One axial slice (351 of 481, counting up from the lowest) of a chest CT acquired at 120 kVp with the STANDARD kernel; the image is 360 mm wide and the slice is 1.25 mm thick.
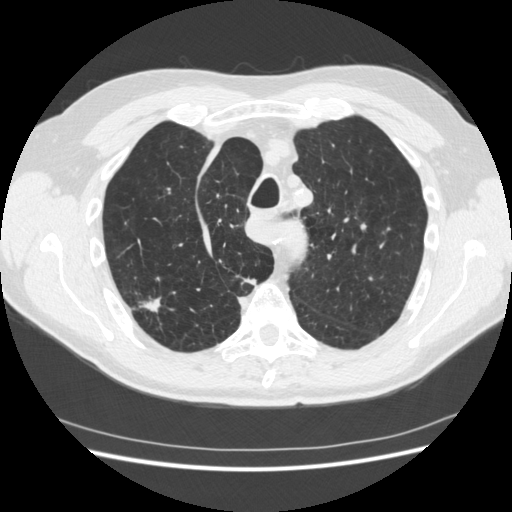
Two pulmonary nodules are outlined on this slice; from the image's left to its right: (1) Pulmonary nodule at left=131, top=294, right=164, bottom=315 (box = the union of the readers' outlines on this slice), outlined by all four readers; longest diameter on this slice 19.7 mm on average over the four outlines (16.7–25.2 mm). Ratings, by the readers' most common answer with dissent counted, for the whole nodule: most readers (three of four) put texture at 5/5 (solid), others 4/5 (one); margin split among the readers: 1/5 (indistinct) (one), 2/5 (one), 3/5 (one), 4/5 (one); sphericity split among the readers: 2/5 (one), 3/5 (ovoid) (one), 4/5 (one), 5/5 (round) (one); calcification absent, all four readers agreeing; internal structure soft tissue from all four readers; subtlety 5/5 from all four readers; most readers (three of four) put malignancy likelihood at 5/5, others 4/5 (one). (2) Pulmonary nodule outlined by three of the four readers; box left=242, top=278, right=258, bottom=287 (the union of the readers' outlines on this slice); median longest diameter on this slice 10.7 mm (readers' outlines 8.0–10.8 mm). Ratings, median across the readers with their spread, for the whole nodule: texture 5/5 (solid) from all three readers; margin 4/5 at the median of three readers, spread 1/5 (indistinct) to 4/5; median sphericity 3/5 (ovoid) (readers ranged 2/5 to 3/5 (ovoid)); calcification absent, all three readers agreeing; internal structure soft tissue, all three readers agreeing; subtlety 5/5 at the median of three readers, spread 4–5; malignancy likelihood 5/5 at the median of three readers, spread 3–5. Scale key (1–5): texture non-solid→solid, margin indistinct→circumscribed, sphericity linear→round, subtlety extremely subtle→obvious, malignancy likelihood highly unlikely→highly suspicious of cancer. Box edges are in pixels from the top-left corner of the image.